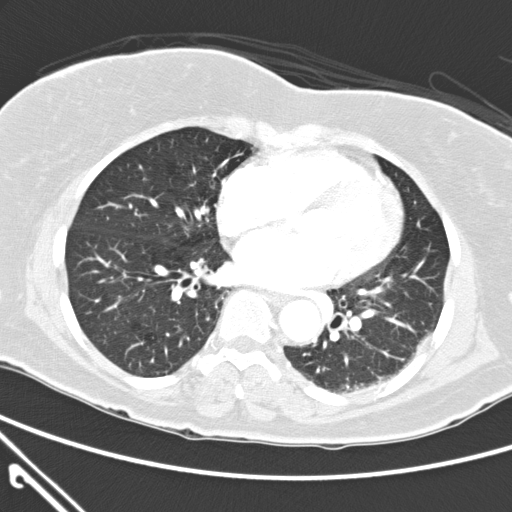
Axial slice 115 of 300 of a chest CT (slice 1 is the lowest), reconstructed with the D kernel at 120 kVp; 2.00 mm slice thickness and 323 mm image width.
No nodule of 3 mm or larger was outlined by any of the four readers on this slice.